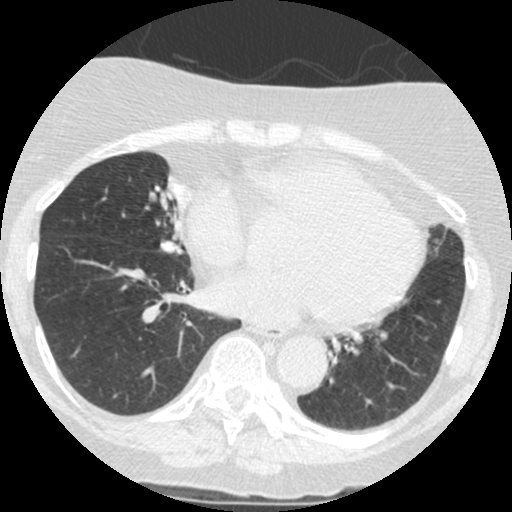
Chest CT, axial plane, 120 kVp, kernel STANDARD. Slice 155/426 from the bottom of the scan; thickness 1.25 mm; image width 280 mm.
Two pulmonary nodules are outlined on this slice; from the image's left to its right: (1) Pulmonary nodule outlined by one of the four readers; box left=160, top=240, right=183, bottom=255 (that reader's outline on this slice); longest diameter on this slice 13.5 mm. Ratings by that reader, for the whole nodule: texture 5/5 (solid); margin 4/5; sphericity 4/5; calcification non-central calcification; internal structure soft tissue; subtlety 4/5; malignancy likelihood 2/5. (2) Pulmonary nodule, outlined by all four readers, two of them on this slice. Box on this slice left=166, top=181, right=182, bottom=193, the union of the readers' outlines on this slice; median longest diameter on this slice 10.0 mm (readers' outlines 10.0 mm). Ratings, median across the readers with their spread, for the whole nodule: median texture 5/5 (solid) (readers ranged 4/5 to 5/5 (solid)); median margin 3.5/5 (readers ranged 2/5 to 5/5 (circumscribed)); median sphericity 4/5 (readers ranged 3/5 (ovoid) to 5/5 (round)); calcification: absent (three), non-central calcification (one); internal structure soft tissue from all four readers; subtlety 4.5/5 at the median of four readers, spread 3–5; median malignancy likelihood 3.5/5 (readers ranged 2–4). Scale key (1–5): texture non-solid→solid, margin indistinct→circumscribed, sphericity linear→round, subtlety extremely subtle→obvious, malignancy likelihood highly unlikely→highly suspicious of cancer. Box edges are in pixels from the top-left corner of the image.